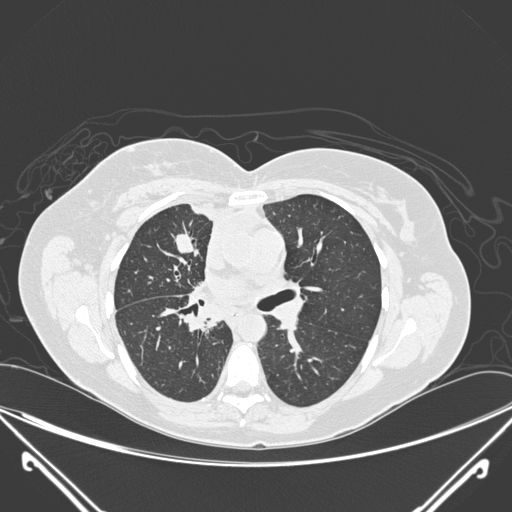
Axial chest CT slice 159 of 275 (counted from the lowest slice); tube voltage 120 kVp, convolution kernel D; slices 1.00 mm thick, image width 400 mm.
Pulmonary nodule, outlined by all four readers. Box on this slice left=175, top=232, right=199, bottom=257, the union of the readers' outlines on this slice; longest diameter on this slice 17.3–22.8 mm across the four outlines. The readers' ratings, as ranges where they differ, for the whole nodule: texture 5/5 (solid), all four readers agreeing; margin from 3/5 to 5/5 (circumscribed) across the four readers; sphericity from 2/5 to 5/5 (round) across the four readers; calcification: absent (three), central calcification (one); internal structure soft tissue, all four readers agreeing; subtlety 5/5, all four readers agreeing; malignancy likelihood rated between 1 and 5 out of 5 by the four readers. Scale key (1–5): texture non-solid→solid, margin indistinct→circumscribed, sphericity linear→round, subtlety extremely subtle→obvious, malignancy likelihood highly unlikely→highly suspicious of cancer. Box edges are in pixels from the top-left corner of the image.